Axial chest CT slice 44 of 280 (counted from the lowest slice); tube voltage 140 kVp, convolution kernel D; slices 1.00 mm thick, image width 410 mm.
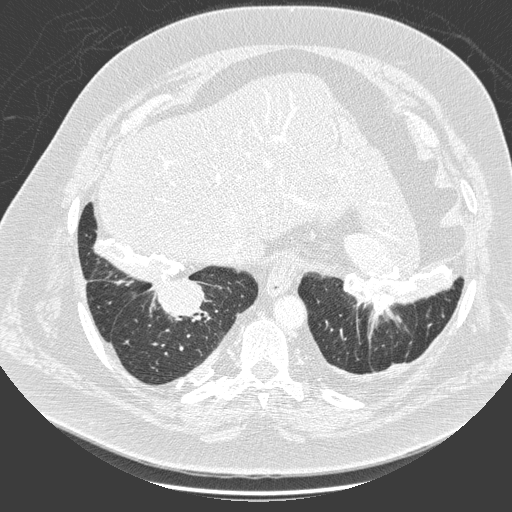
Pulmonary nodule outlined by one of the four readers; box left=151, top=281, right=205, bottom=320 (that reader's outline on this slice); longest diameter on this slice 44.3 mm. That reader's ratings, for the whole nodule: texture 5/5 (solid); margin 4/5; sphericity 5/5 (round); calcification non-central calcification; internal structure soft tissue; subtlety 5/5; malignancy likelihood 5/5. Scale key (1–5): texture non-solid→solid, margin indistinct→circumscribed, sphericity linear→round, subtlety extremely subtle→obvious, malignancy likelihood highly unlikely→highly suspicious of cancer. Box edges are in pixels from the top-left corner of the image.